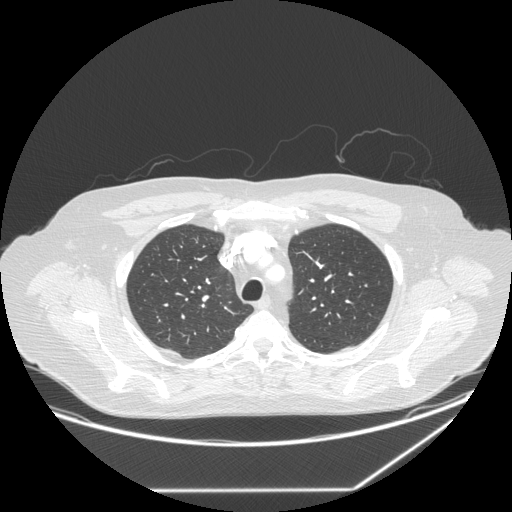
Chest CT, axial plane, 120 kVp, kernel STANDARD. Slice 202/258 from the bottom of the scan; thickness 1.25 mm; image width 440 mm.
This slice carries no reader outline of a nodule 3 mm or larger.